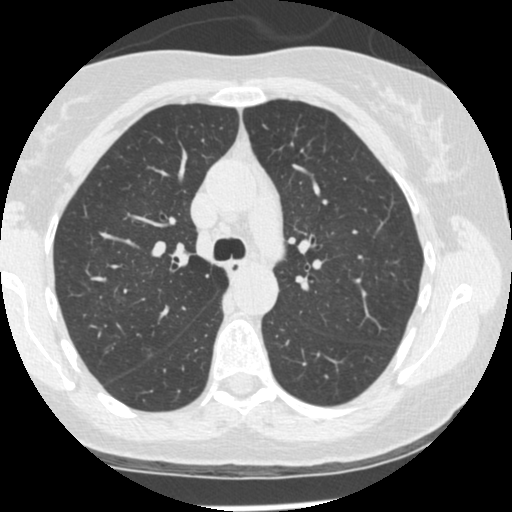
This is axial slice 300 of 465 (slice 1 is the lowest) of a chest CT; the image is 300 mm wide and the slice is 1.25 mm thick. Pulmonary nodule outlined by one of the four readers; box left=115, top=298, right=123, bottom=304 (that reader's outline on this slice); longest diameter on this slice 5.2 mm. That reader's ratings, for the whole nodule: texture 1/5 (non-solid); margin 1/5 (indistinct); sphericity 3/5 (ovoid); calcification absent; internal structure soft tissue; subtlety 5/5; malignancy likelihood 3/5. Scale key (1–5): texture non-solid→solid, margin indistinct→circumscribed, sphericity linear→round, subtlety extremely subtle→obvious, malignancy likelihood highly unlikely→highly suspicious of cancer. Box edges are in pixels from the top-left corner of the image.
Tube voltage 120 kVp; convolution kernel STANDARD.